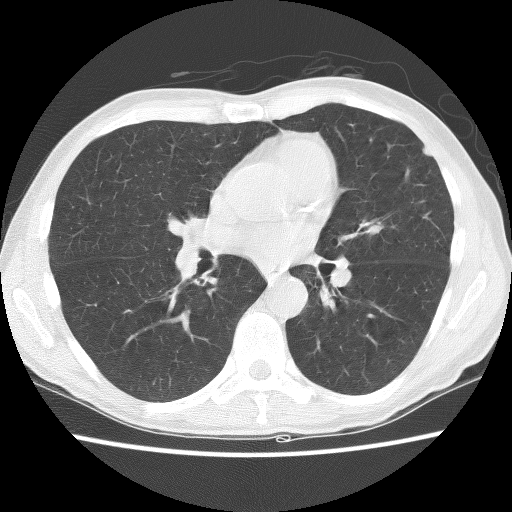
Axial chest CT slice 68 of 128 (counted from the lowest slice); 2.50 mm thick, image width 313 mm. Pulmonary nodule at left=422, top=147, right=432, bottom=157 (box = the union of the readers' outlines on this slice), outlined by all four readers; the four outlines give a longest diameter on this slice between 4.8 and 8.2 mm. Ratings across the readers, for the whole nodule: texture from 3/5 (part-solid) to 5/5 (solid) across the four readers; margin from 3/5 to 5/5 (circumscribed) across the four readers; sphericity from 3/5 (ovoid) to 4/5 across the four readers; calcification absent, all four readers agreeing; internal structure soft tissue, all four readers agreeing; subtlety from 3/5 to 5/5 across the four readers; malignancy likelihood rated between 2 and 3 out of 5 by the four readers. Scale key (1–5): texture non-solid→solid, margin indistinct→circumscribed, sphericity linear→round, subtlety extremely subtle→obvious, malignancy likelihood highly unlikely→highly suspicious of cancer. Box edges are in pixels from the top-left corner of the image.
Tube voltage 140 kVp; convolution kernel BONE.